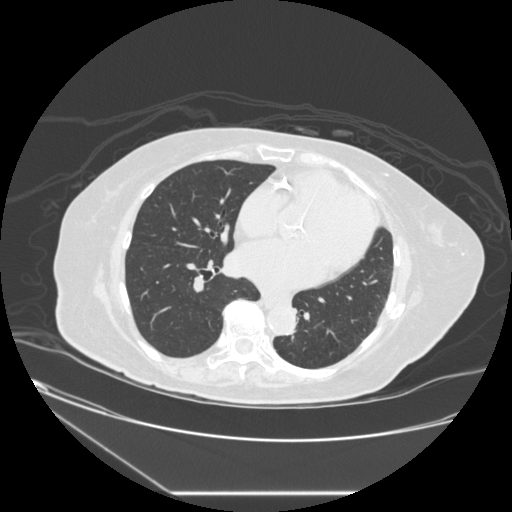
Axial slice 131 of 241 of a chest CT (slice 1 is the lowest), reconstructed with the STANDARD kernel at 120 kVp; 1.25 mm slice thickness and 396 mm image width.
None of the four readers outlined a nodule of 3 mm or more on this slice.